One axial slice (51 of 300, counting up from the lowest) of a chest CT acquired at 120 kVp with the D kernel; the image is 311 mm wide and the slice is 1.00 mm thick.
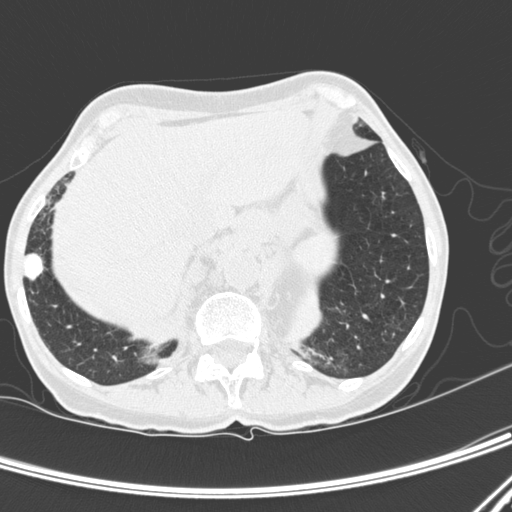
Pulmonary nodule at left=22, top=253, right=44, bottom=282 (box = the union of the readers' outlines on this slice), outlined by all four readers; median longest diameter on this slice 17.4 mm (readers' outlines 16.1–17.9 mm). Median ratings and the readers' spread, for the whole nodule: texture 5/5 (solid) from all four readers; margin 5/5 (circumscribed) from all four readers; median sphericity 4/5 (readers ranged 4/5 to 5/5 (round)); calcification: solid calcification (three), absent (one); internal structure soft tissue, all four readers agreeing; subtlety 5/5 from all four readers; malignancy likelihood 1/5 at the median of four readers, spread 1–4. Scale key (1–5): texture non-solid→solid, margin indistinct→circumscribed, sphericity linear→round, subtlety extremely subtle→obvious, malignancy likelihood highly unlikely→highly suspicious of cancer. Box edges are in pixels from the top-left corner of the image.